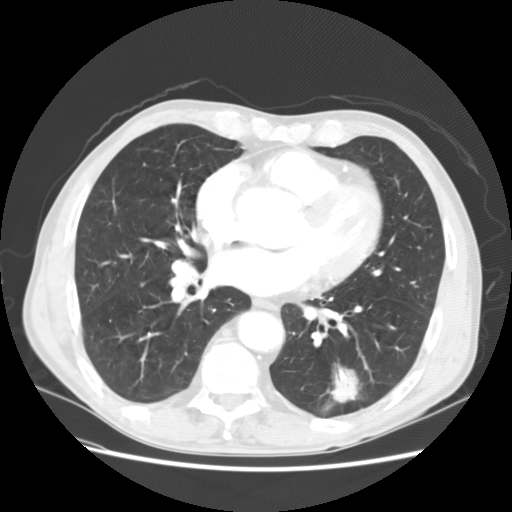
Chest CT, axial plane, 120 kVp, kernel STANDARD. Slice 70/147 from the bottom of the scan; thickness 2.50 mm; image width 360 mm.
Pulmonary nodule at left=327, top=363, right=361, bottom=403 (box = the union of the readers' outlines on this slice), outlined by all four readers; longest diameter on this slice 29.2 mm on average over the four outlines (28.0–29.7 mm). Ratings, by the readers' most common answer with dissent counted, for the whole nodule: most readers (three of four) put texture at 5/5 (solid), others 3/5 (part-solid) (one); margin 4/5 by two of four readers; the rest gave 2/5 (one), 5/5 (circumscribed) (one); sphericity 5/5 (round) by two of four readers; the rest gave 3/5 (ovoid) (one), 4/5 (one); calcification absent, all four readers agreeing; internal structure soft tissue from all four readers; subtlety 5/5, all four readers agreeing; malignancy likelihood split among the readers: 3/5 (two), 5/5 (two). Scale key (1–5): texture non-solid→solid, margin indistinct→circumscribed, sphericity linear→round, subtlety extremely subtle→obvious, malignancy likelihood highly unlikely→highly suspicious of cancer. Box edges are in pixels from the top-left corner of the image.